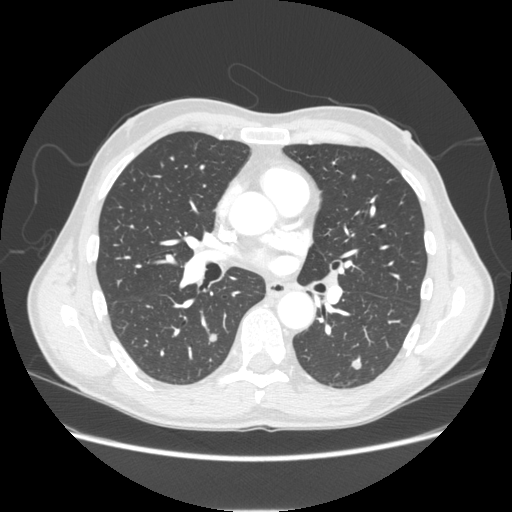
Axial slice 128 of 253 of a chest CT (slice 1 is the lowest), reconstructed with the STANDARD kernel at 120 kVp; 1.25 mm slice thickness and 380 mm image width.
Two pulmonary nodules on this slice, listed from the image's left to its right. (1) Pulmonary nodule outlined by all four readers; box left=208, top=334, right=217, bottom=344 (the union of the readers' outlines on this slice); median longest diameter on this slice 7.4 mm (readers' outlines 7.4–9.1 mm). Ratings, median across the readers with their spread, for the whole nodule: texture 5/5 (solid) from all four readers; median margin 5/5 (circumscribed) (readers ranged 1/5 (indistinct) to 5/5 (circumscribed)); sphericity 5/5 (round) at the median of four readers, spread 4/5 to 5/5 (round); calcification absent, all four readers agreeing; internal structure soft tissue, all four readers agreeing; subtlety 4/5 at the median of four readers, spread 3–5; malignancy likelihood 2.5/5 at the median of four readers, spread 2–4. (2) Pulmonary nodule at left=351, top=356, right=362, bottom=370 (box = the union of the readers' outlines on this slice), outlined by all four readers; longest diameter on this slice 8.0–10.8 mm across the four outlines. The readers' ratings, as ranges where they differ, for the whole nodule: texture 5/5 (solid) from all four readers; margin from 4/5 to 5/5 (circumscribed) across the four readers; sphericity from 4/5 to 5/5 (round) across the four readers; calcification absent, all four readers agreeing; internal structure soft tissue from all four readers; subtlety rated between 3 and 5 out of 5 by the four readers; malignancy likelihood from 2/5 to 4/5 across the four readers. Scale key (1–5): texture non-solid→solid, margin indistinct→circumscribed, sphericity linear→round, subtlety extremely subtle→obvious, malignancy likelihood highly unlikely→highly suspicious of cancer. Box edges are in pixels from the top-left corner of the image.